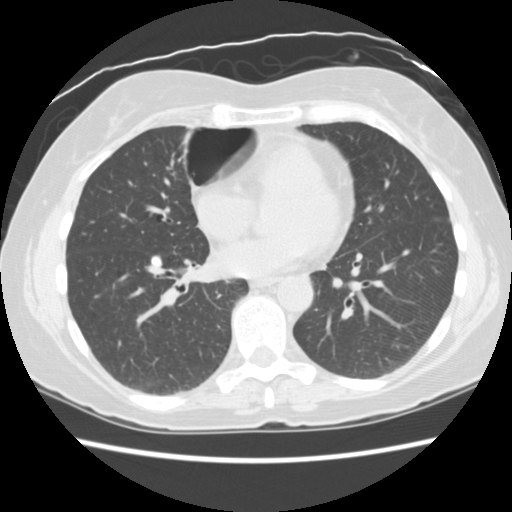
This is axial slice 64 of 156 (slice 1 is the lowest) of a chest CT; the image is 330 mm wide and the slice is 2.50 mm thick. Pulmonary nodule outlined by all four readers; box left=151, top=256, right=162, bottom=267 (the union of the readers' outlines on this slice); longest diameter on this slice 8.4 mm on average over the four outlines (8.1–8.7 mm). Ratings, by the readers' most common answer with dissent counted, for the whole nodule: texture 5/5 (solid) from all four readers; margin 5/5 (circumscribed), all four readers agreeing; sphericity split among the readers: 4/5 (two), 5/5 (round) (two); calcification solid calcification, all four readers agreeing; internal structure soft tissue, all four readers agreeing; subtlety split among the readers: 4/5 (two), 5/5 (two); malignancy likelihood 1/5 from all four readers. Scale key (1–5): texture non-solid→solid, margin indistinct→circumscribed, sphericity linear→round, subtlety extremely subtle→obvious, malignancy likelihood highly unlikely→highly suspicious of cancer. Box edges are in pixels from the top-left corner of the image.
Tube voltage 120 kVp; convolution kernel STANDARD.